Axial chest CT slice 229 of 375 (counted from the lowest slice); tube voltage 120 kVp, convolution kernel B45f; slices 1.00 mm thick, image width 300 mm.
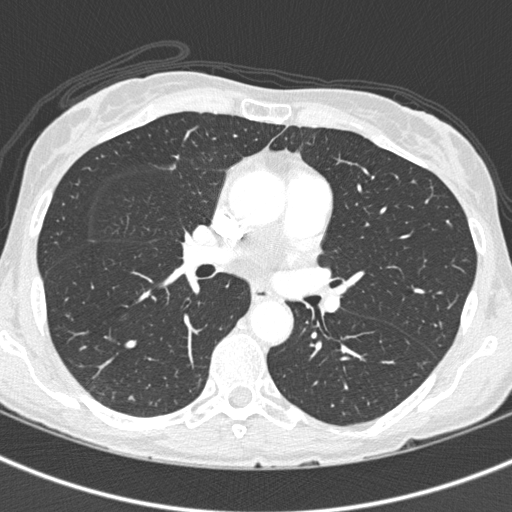
No nodule 3 mm or larger was outlined here by any reader.